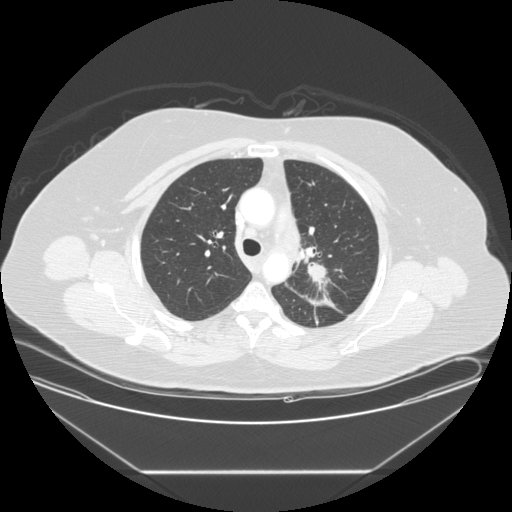
Axial slice 164 of 225 of a chest CT (slice 1 is the lowest), reconstructed with the STANDARD kernel at 120 kVp; 1.25 mm slice thickness and 424 mm image width.
Pulmonary nodule, outlined by one of the four readers. Box on this slice left=309, top=263, right=329, bottom=285, that reader's outline on this slice; longest diameter on this slice 21.2 mm. Ratings by that reader, for the whole nodule: texture 5/5 (solid); margin 2/5; sphericity 3/5 (ovoid); calcification absent; internal structure soft tissue; subtlety 5/5; malignancy likelihood 5/5. Scale key (1–5): texture non-solid→solid, margin indistinct→circumscribed, sphericity linear→round, subtlety extremely subtle→obvious, malignancy likelihood highly unlikely→highly suspicious of cancer. Box edges are in pixels from the top-left corner of the image.